One axial slice (143 of 321, counting up from the lowest) of a chest CT acquired at 120 kVp with the D kernel; the image is 285 mm wide and the slice is 2.00 mm thick.
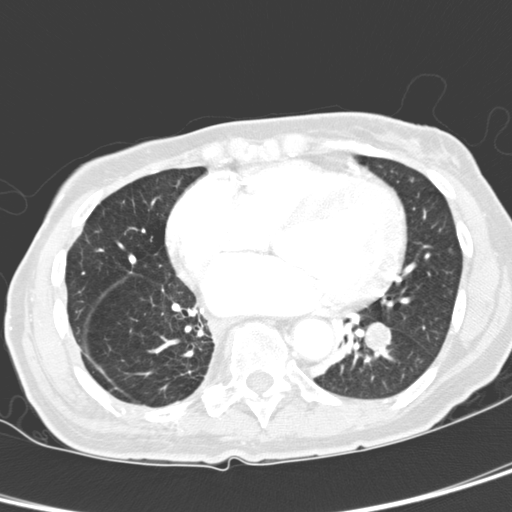
Pulmonary nodule outlined by all four readers; box left=364, top=322, right=392, bottom=352 (the union of the readers' outlines on this slice); longest diameter on this slice 16.8–17.1 mm across the four outlines. Ratings across the readers, for the whole nodule: texture from 4/5 to 5/5 (solid) across the four readers; margin from 3/5 to 5/5 (circumscribed) across the four readers; sphericity from 4/5 to 5/5 (round) across the four readers; calcification absent from all four readers; internal structure soft tissue from all four readers; subtlety rated between 4 and 5 out of 5 by the four readers; malignancy likelihood 2–5/5 (the readers disagree). Scale key (1–5): texture non-solid→solid, margin indistinct→circumscribed, sphericity linear→round, subtlety extremely subtle→obvious, malignancy likelihood highly unlikely→highly suspicious of cancer. Box edges are in pixels from the top-left corner of the image.